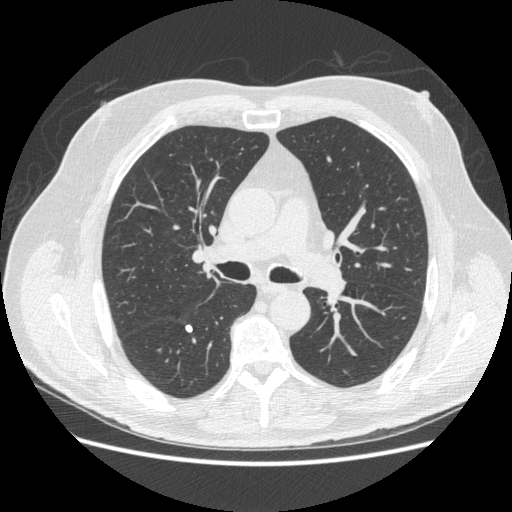
This is axial slice 306 of 503 (slice 1 is the lowest) of a chest CT; the image is 380 mm wide and the slice is 1.25 mm thick. Pulmonary nodule at left=184, top=324, right=193, bottom=334 (box = the union of the readers' outlines on this slice), outlined by all four readers; longest diameter on this slice 7.4 mm on average over the four outlines (6.8–8.3 mm). The readers' prevailing ratings and who disagreed, for the whole nodule: texture 5/5 (solid) from all four readers; margin 5/5 (circumscribed) from all four readers; sphericity 3/5 (ovoid) by two of four readers; the rest gave 4/5 (one), 5/5 (round) (one); calcification solid calcification from all four readers; internal structure soft tissue, all four readers agreeing; subtlety split among the readers: 4/5 (two), 5/5 (two); malignancy likelihood 1/5, all four readers agreeing. Scale key (1–5): texture non-solid→solid, margin indistinct→circumscribed, sphericity linear→round, subtlety extremely subtle→obvious, malignancy likelihood highly unlikely→highly suspicious of cancer. Box edges are in pixels from the top-left corner of the image.
Tube voltage 120 kVp; convolution kernel STANDARD.